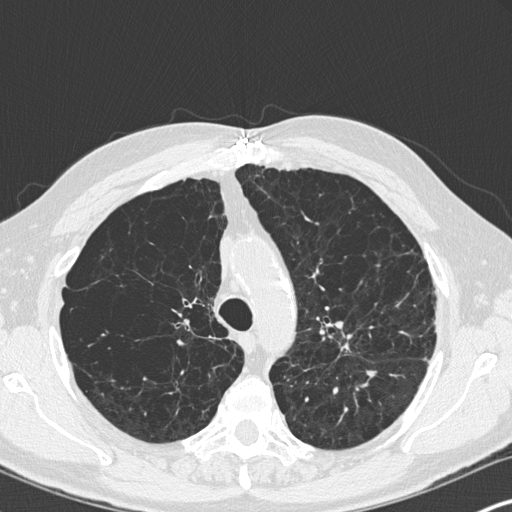
Slice 236/347 of a chest CT, counting up from the lowest; image width 320 mm, slice thickness 1.00 mm. Pulmonary nodule at left=366, top=369, right=378, bottom=382 (box = the union of the readers' outlines on this slice), outlined by all four readers; median longest diameter on this slice 7.1 mm (readers' outlines 5.9–9.8 mm). Median ratings and the readers' spread, for the whole nodule: texture 5/5 (solid), all four readers agreeing; median margin 5/5 (circumscribed) (readers ranged 4/5 to 5/5 (circumscribed)); sphericity 3.5/5 at the median of four readers, spread 2/5 to 4/5; calcification absent from all four readers; internal structure soft tissue, all four readers agreeing; subtlety 3.5/5 at the median of four readers, spread 3–5; median malignancy likelihood 3/5 (readers ranged 2–3). Scale key (1–5): texture non-solid→solid, margin indistinct→circumscribed, sphericity linear→round, subtlety extremely subtle→obvious, malignancy likelihood highly unlikely→highly suspicious of cancer. Box edges are in pixels from the top-left corner of the image.
Tube voltage 120 kVp; convolution kernel B45f.